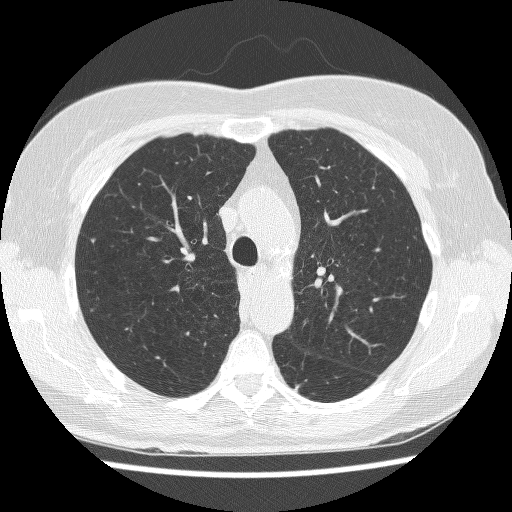
Axial chest CT slice 175 of 241 (counted from the lowest slice); 1.25 mm thick, image width 312 mm. Pulmonary nodule, outlined by one of the four readers. Box on this slice left=90, top=237, right=96, bottom=244, that reader's outline on this slice; longest diameter on this slice 4.9 mm. Ratings by that reader, for the whole nodule: texture 3/5 (part-solid); margin 4/5; sphericity 4/5; calcification absent; internal structure soft tissue; subtlety 2/5; malignancy likelihood 3/5. Scale key (1–5): texture non-solid→solid, margin indistinct→circumscribed, sphericity linear→round, subtlety extremely subtle→obvious, malignancy likelihood highly unlikely→highly suspicious of cancer. Box edges are in pixels from the top-left corner of the image.
Scan settings: 120 kVp, BONE reconstruction kernel.